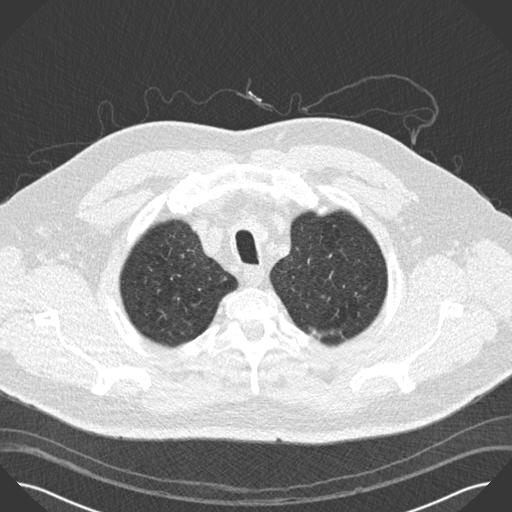
Axial chest CT slice 177 of 199 (counted from the lowest slice); tube voltage 120 kVp, convolution kernel B30f; slices 2.00 mm thick, image width 390 mm.
Pulmonary nodule, outlined by two of the four readers, one of them on this slice. Box on this slice left=222, top=277, right=227, bottom=282, the one reader's outline on this slice; longest diameter on this slice 4.4 mm. The readers' prevailing ratings and who disagreed, for the whole nodule: texture 5/5 (solid) from both readers; margin 5/5 (circumscribed), both readers agreeing; sphericity split among the readers: 3/5 (ovoid) (one), 5/5 (round) (one); calcification split among the readers: absent (one), non-central calcification (one); internal structure soft tissue, both readers agreeing; subtlety split among the readers: 4/5 (one), 5/5 (one); malignancy likelihood 2/5 from both readers. Scale key (1–5): texture non-solid→solid, margin indistinct→circumscribed, sphericity linear→round, subtlety extremely subtle→obvious, malignancy likelihood highly unlikely→highly suspicious of cancer. Box edges are in pixels from the top-left corner of the image.